Axial chest CT slice 177 of 484 (counted from the lowest slice); tube voltage 120 kVp, convolution kernel STANDARD; slices 1.25 mm thick, image width 300 mm.
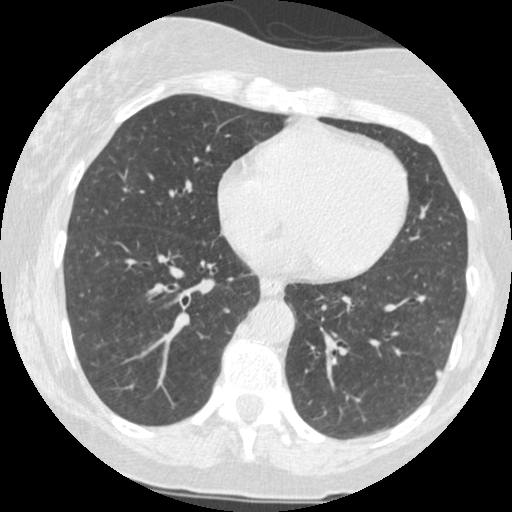
Pulmonary nodule outlined by three of the four readers; box left=435, top=369, right=442, bottom=380 (the union of the readers' outlines on this slice); longest diameter on this slice 4.5–6.7 mm across the three outlines. Ratings across the readers, for the whole nodule: texture 5/5 (solid), all three readers agreeing; margin from 4/5 to 5/5 (circumscribed) across the three readers; sphericity from 3/5 (ovoid) to 4/5 across the three readers; calcification absent, all three readers agreeing; internal structure soft tissue from all three readers; subtlety from 3/5 to 4/5 across the three readers; malignancy likelihood 1–3/5 (the readers disagree). Scale key (1–5): texture non-solid→solid, margin indistinct→circumscribed, sphericity linear→round, subtlety extremely subtle→obvious, malignancy likelihood highly unlikely→highly suspicious of cancer. Box edges are in pixels from the top-left corner of the image.